One axial slice (162 of 292, counting up from the lowest) of a chest CT acquired at 120 kVp with the STANDARD kernel; the image is 330 mm wide and the slice is 2.50 mm thick.
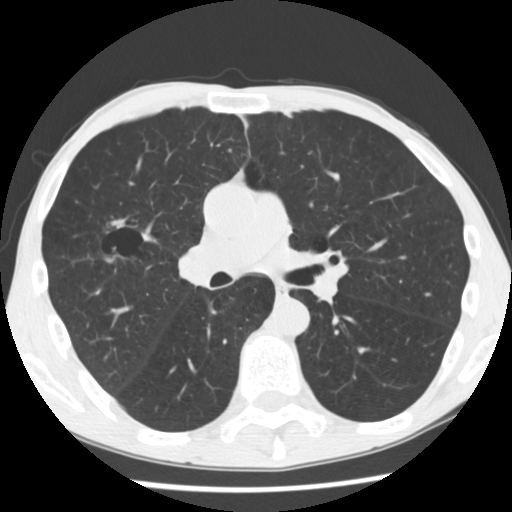
Pulmonary nodule outlined three times (the source holds two more outlines, not used); box left=105, top=218, right=127, bottom=262 (the union of the readers' outlines on this slice); the three outlines give a longest diameter on this slice between 10.2 and 30.9 mm. Ratings across the readers, for the whole nodule: texture 5/5 (solid) from all three readers; margin from 2/5 to 4/5 across the three readers; sphericity from 2/5 to 4/5 across the three readers; calcification absent, all three readers agreeing; internal structure soft tissue from all three readers; subtlety rated between 4 and 5 out of 5 by the three readers; malignancy likelihood rated between 3 and 5 out of 5 by the three readers. Scale key (1–5): texture non-solid→solid, margin indistinct→circumscribed, sphericity linear→round, subtlety extremely subtle→obvious, malignancy likelihood highly unlikely→highly suspicious of cancer. Box edges are in pixels from the top-left corner of the image.